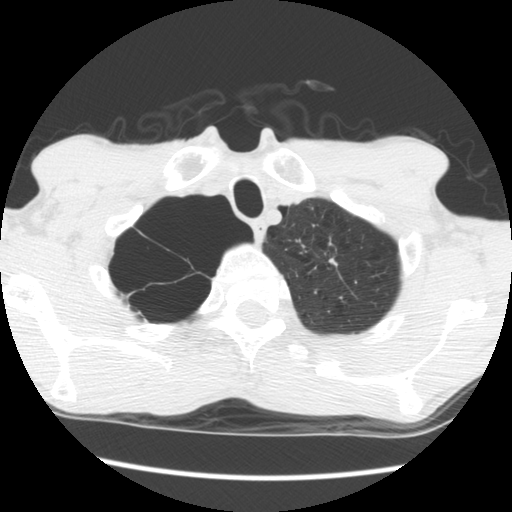
One axial slice (162 of 181, counting up from the lowest) of a chest CT acquired at 120 kVp with the STANDARD kernel; the image is 330 mm wide and the slice is 2.50 mm thick.
Pulmonary nodule outlined by all four readers; box left=327, top=257, right=338, bottom=267 (the union of the readers' outlines on this slice); median longest diameter on this slice 4.9 mm (readers' outlines 2.7–7.9 mm). Median ratings and the readers' spread, for the whole nodule: texture 5/5 (solid) from all four readers; median margin 4/5 (readers ranged 3/5 to 5/5 (circumscribed)); sphericity 2/5 at the median of four readers, spread 2/5 to 3/5 (ovoid); calcification absent, all four readers agreeing; internal structure soft tissue from all four readers; subtlety 4/5 at the median of four readers, spread 3–4; malignancy likelihood 3/5 at the median of four readers, spread 2–4. Scale key (1–5): texture non-solid→solid, margin indistinct→circumscribed, sphericity linear→round, subtlety extremely subtle→obvious, malignancy likelihood highly unlikely→highly suspicious of cancer. Box edges are in pixels from the top-left corner of the image.